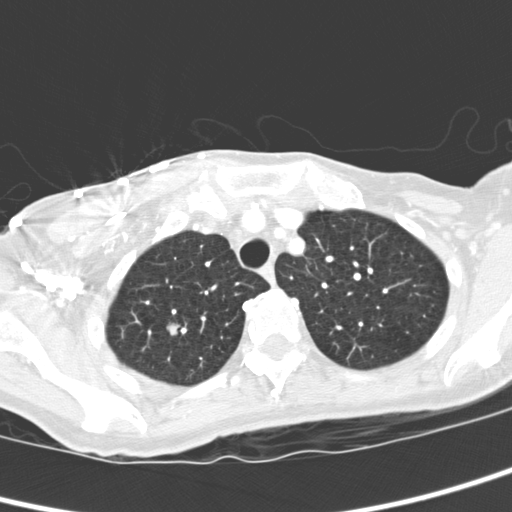
Slice 265/321 of a chest CT, counting up from the lowest; image width 285 mm, slice thickness 2.00 mm. Pulmonary nodule, outlined by all four readers. Box on this slice left=165, top=322, right=180, bottom=336, the union of the readers' outlines on this slice; longest diameter on this slice 7.7 mm on average over the four outlines (6.3–8.8 mm). The readers' prevailing ratings and who disagreed, for the whole nodule: texture 5/5 (solid), all four readers agreeing; margin 5/5 (circumscribed) by three of four readers; the rest gave 4/5 (one); sphericity 4/5 by three of four readers; the rest gave 3/5 (ovoid) (one); calcification absent from all four readers; internal structure soft tissue, all four readers agreeing; subtlety split among the readers: 4/5 (two), 5/5 (two); malignancy likelihood 3/5 by two of four readers; the rest gave 4/5 (one), 5/5 (one). Scale key (1–5): texture non-solid→solid, margin indistinct→circumscribed, sphericity linear→round, subtlety extremely subtle→obvious, malignancy likelihood highly unlikely→highly suspicious of cancer. Box edges are in pixels from the top-left corner of the image.
Scan settings: 120 kVp, D reconstruction kernel.